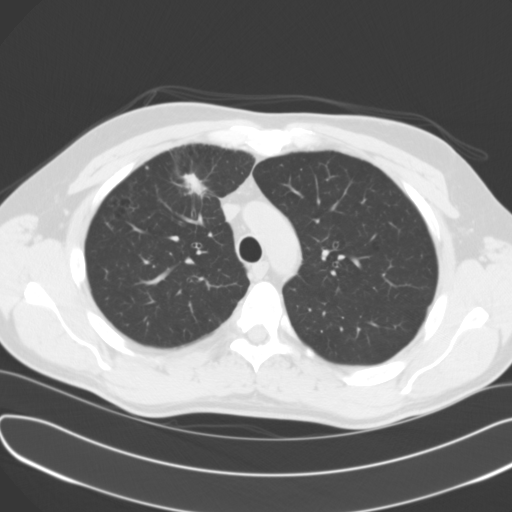
Chest CT, axial plane, 120 kVp, kernel B31f. Slice 94/131 from the bottom of the scan; thickness 3.00 mm; image width 369 mm.
Pulmonary nodule outlined by all four readers; box left=173, top=165, right=216, bottom=201 (the union of the readers' outlines on this slice); longest diameter on this slice 24.6 mm on average over the four outlines (19.5–36.5 mm). Ratings, by the readers' most common answer with dissent counted, for the whole nodule: most readers (three of four) put texture at 5/5 (solid), others 4/5 (one); margin split among the readers: 1/5 (indistinct) (one), 2/5 (one), 3/5 (one), 4/5 (one); sphericity split among the readers: 2/5 (two), 5/5 (round) (two); calcification absent, all four readers agreeing; internal structure soft tissue from all four readers; subtlety 5/5 by three of four readers; the rest gave 2/5 (one); malignancy likelihood 5/5 by two of four readers; the rest gave 1/5 (one), 4/5 (one). Scale key (1–5): texture non-solid→solid, margin indistinct→circumscribed, sphericity linear→round, subtlety extremely subtle→obvious, malignancy likelihood highly unlikely→highly suspicious of cancer. Box edges are in pixels from the top-left corner of the image.